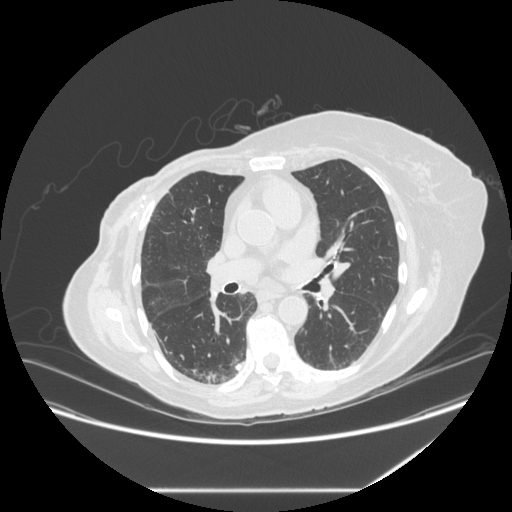
One axial slice (164 of 281, counting up from the lowest) of a chest CT acquired at 120 kVp with the STANDARD kernel; the image is 418 mm wide and the slice is 1.25 mm thick.
Pulmonary nodule outlined by all four readers; box left=235, top=362, right=245, bottom=372 (the union of the readers' outlines on this slice); median longest diameter on this slice 6.6 mm (readers' outlines 6.2–11.0 mm). Median ratings and the readers' spread, for the whole nodule: texture 5/5 (solid) from all four readers; margin 5/5 (circumscribed), all four readers agreeing; sphericity 3/5 (ovoid) from all four readers; calcification: central calcification (three), solid calcification (one); internal structure soft tissue, all four readers agreeing; median subtlety 4/5 (readers ranged 2–5); malignancy likelihood 1/5 from all four readers. Scale key (1–5): texture non-solid→solid, margin indistinct→circumscribed, sphericity linear→round, subtlety extremely subtle→obvious, malignancy likelihood highly unlikely→highly suspicious of cancer. Box edges are in pixels from the top-left corner of the image.